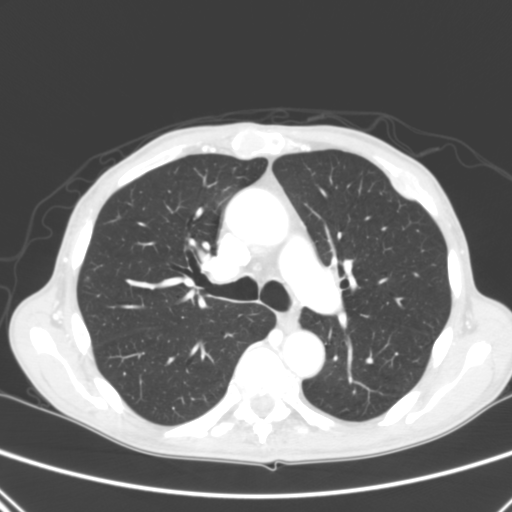
Slice 182/290 of a chest CT, counting up from the lowest; image width 327 mm, slice thickness 2.00 mm. Pulmonary nodule outlined by three of the four readers, two of them on this slice; box left=86, top=276, right=90, bottom=280 (the union of the readers' outlines on this slice); the two outlines give a longest diameter on this slice between 2.3 and 3.2 mm. Ratings across the readers, for the whole nodule: texture from 4/5 to 5/5 (solid) across the three readers; margin from 2/5 to 5/5 (circumscribed) across the three readers; sphericity from 3/5 (ovoid) to 5/5 (round) across the three readers; calcification absent from all three readers; internal structure soft tissue from all three readers; subtlety from 3/5 to 5/5 across the three readers; malignancy likelihood 1–3/5 (the readers disagree). Scale key (1–5): texture non-solid→solid, margin indistinct→circumscribed, sphericity linear→round, subtlety extremely subtle→obvious, malignancy likelihood highly unlikely→highly suspicious of cancer. Box edges are in pixels from the top-left corner of the image.
Tube voltage 120 kVp; convolution kernel B.